Axial slice 48 of 109 of a chest CT (slice 1 is the lowest), reconstructed with the FC01 kernel at 135 kVp; 3.00 mm slice thickness and 369 mm image width.
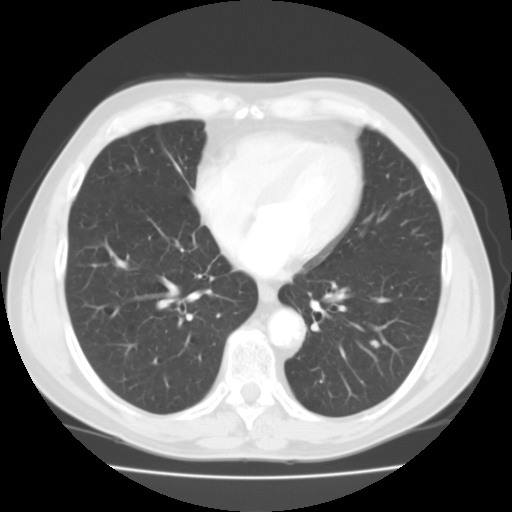
Pulmonary nodule at left=370, top=340, right=380, bottom=348 (box = the union of the readers' outlines on this slice), outlined by two of the four readers; median longest diameter on this slice 7.9 mm (readers' outlines 7.8–8.0 mm). Median ratings and the readers' spread, for the whole nodule: texture 5/5 (solid), both readers agreeing; margin 4/5, both readers agreeing; sphericity 2.5/5 at the median of two readers, spread 2/5 to 3/5 (ovoid); calcification absent, both readers agreeing; internal structure soft tissue, both readers agreeing; median subtlety 3.5/5 (readers ranged 3–4); median malignancy likelihood 2.5/5 (readers ranged 2–3). Scale key (1–5): texture non-solid→solid, margin indistinct→circumscribed, sphericity linear→round, subtlety extremely subtle→obvious, malignancy likelihood highly unlikely→highly suspicious of cancer. Box edges are in pixels from the top-left corner of the image.